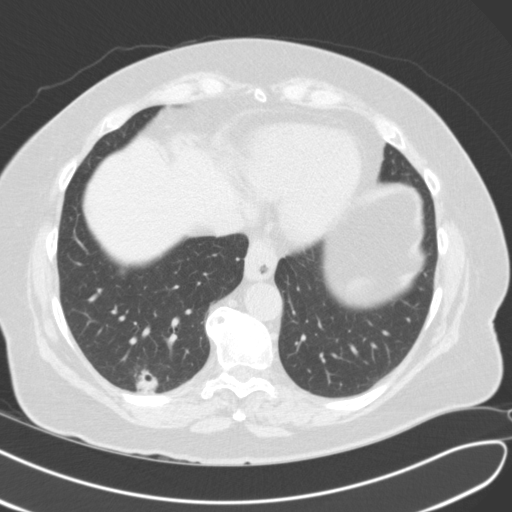
Axial chest CT slice 38 of 106 (counted from the lowest slice); tube voltage 120 kVp, convolution kernel B31f; slices 3.00 mm thick, image width 361 mm.
Two pulmonary nodules are outlined on this slice; from the image's left to its right: (1) Pulmonary nodule, outlined by one of the four readers. Box on this slice left=120, top=268, right=125, bottom=274, that reader's outline on this slice; longest diameter on this slice 5.0 mm. Ratings by that reader, for the whole nodule: texture 5/5 (solid); margin 3/5; sphericity 5/5 (round); calcification absent; internal structure soft tissue; subtlety 2/5; malignancy likelihood 4/5. (2) Pulmonary nodule outlined by all four readers; box left=136, top=369, right=159, bottom=393 (the union of the readers' outlines on this slice); longest diameter on this slice 17.2 mm on average over the four outlines (16.4–18.0 mm). Ratings, by the readers' most common answer with dissent counted, for the whole nodule: texture 5/5 (solid) by three of four readers; the rest gave 4/5 (one); margin 4/5 by two of four readers; the rest gave 3/5 (one), 5/5 (circumscribed) (one); most readers (three of four) put sphericity at 5/5 (round), others 4/5 (one); calcification absent, all four readers agreeing; internal structure soft tissue by three of four readers, air (one); subtlety 5/5 by three of four readers; the rest gave 4/5 (one); malignancy likelihood 3/5 by two of four readers; the rest gave 1/5 (one), 5/5 (one). Scale key (1–5): texture non-solid→solid, margin indistinct→circumscribed, sphericity linear→round, subtlety extremely subtle→obvious, malignancy likelihood highly unlikely→highly suspicious of cancer. Box edges are in pixels from the top-left corner of the image.